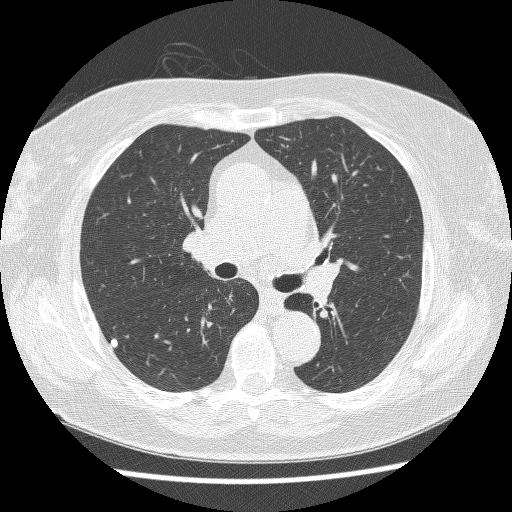
One axial slice (153 of 229, counting up from the lowest) of a chest CT acquired at 120 kVp with the BONE kernel; the image is 335 mm wide and the slice is 1.25 mm thick.
Pulmonary nodule, outlined by all four readers. Box on this slice left=110, top=338, right=118, bottom=348, the union of the readers' outlines on this slice; median longest diameter on this slice 6.4 mm (readers' outlines 6.0–7.1 mm). Ratings, median across the readers with their spread, for the whole nodule: texture 5/5 (solid) from all four readers; margin 5/5 (circumscribed), all four readers agreeing; median sphericity 4.5/5 (readers ranged 4/5 to 5/5 (round)); calcification solid calcification, all four readers agreeing; internal structure soft tissue from all four readers; subtlety 4.5/5 at the median of four readers, spread 3–5; malignancy likelihood 1/5, all four readers agreeing. Scale key (1–5): texture non-solid→solid, margin indistinct→circumscribed, sphericity linear→round, subtlety extremely subtle→obvious, malignancy likelihood highly unlikely→highly suspicious of cancer. Box edges are in pixels from the top-left corner of the image.